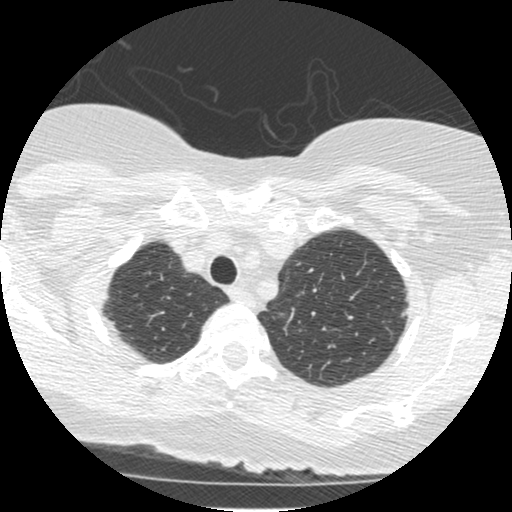
This is axial slice 307 of 372 (slice 1 is the lowest) of a chest CT; the image is 300 mm wide and the slice is 1.25 mm thick. Pulmonary nodule at left=401, top=308, right=408, bottom=317 (box = that reader's outline on this slice), outlined by one of the four readers; longest diameter on this slice 6.3 mm. Ratings by that reader, for the whole nodule: texture 5/5 (solid); margin 4/5; sphericity 3/5 (ovoid); calcification absent; internal structure soft tissue; subtlety 5/5; malignancy likelihood 3/5. Scale key (1–5): texture non-solid→solid, margin indistinct→circumscribed, sphericity linear→round, subtlety extremely subtle→obvious, malignancy likelihood highly unlikely→highly suspicious of cancer. Box edges are in pixels from the top-left corner of the image.
Acquired at 120 kVp and reconstructed with the STANDARD kernel.